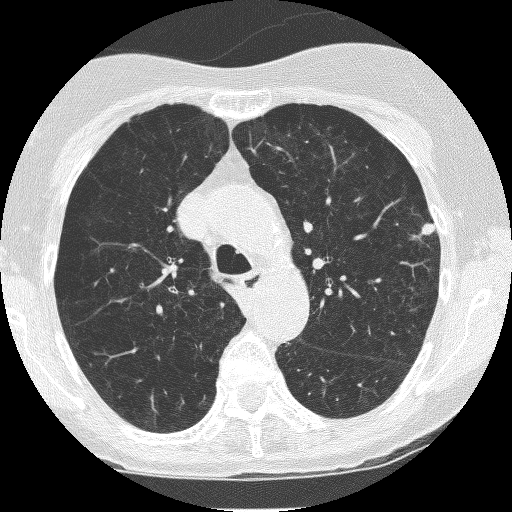
This is axial slice 166 of 235 (slice 1 is the lowest) of a chest CT; the image is 275 mm wide and the slice is 1.25 mm thick. Pulmonary nodule at left=419, top=223, right=436, bottom=236 (box = the union of the readers' outlines on this slice), outlined by all four readers; longest diameter on this slice 8.4 mm on average over the four outlines (7.3–9.0 mm). Ratings, by the readers' most common answer with dissent counted, for the whole nodule: most readers (three of four) put texture at 5/5 (solid), others 4/5 (one); margin 4/5 by two of four readers; the rest gave 3/5 (one), 5/5 (circumscribed) (one); sphericity 3/5 (ovoid) by two of four readers; the rest gave 2/5 (one), 5/5 (round) (one); calcification absent from all four readers; internal structure soft tissue from all four readers; most readers (three of four) put subtlety at 5/5, others 4/5 (one); malignancy likelihood 4/5 by two of four readers; the rest gave 2/5 (one), 3/5 (one). Scale key (1–5): texture non-solid→solid, margin indistinct→circumscribed, sphericity linear→round, subtlety extremely subtle→obvious, malignancy likelihood highly unlikely→highly suspicious of cancer. Box edges are in pixels from the top-left corner of the image.
Acquired at 120 kVp and reconstructed with the BONE kernel.